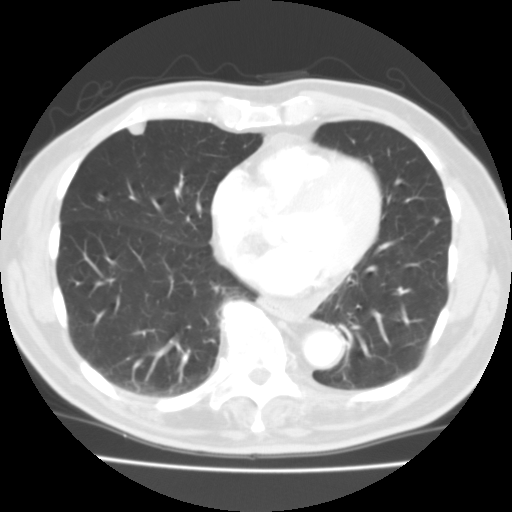
Axial chest CT slice 60 of 119 (counted from the lowest slice); 3.00 mm thick, image width 311 mm. Pulmonary nodule, outlined by all four readers. Box on this slice left=127, top=121, right=147, bottom=136, the union of the readers' outlines on this slice; longest diameter on this slice 12.6 mm on average over the four outlines (12.1–13.1 mm). Ratings, by the readers' most common answer with dissent counted, for the whole nodule: texture 5/5 (solid), all four readers agreeing; margin 5/5 (circumscribed), all four readers agreeing; sphericity 4/5 by two of four readers; the rest gave 2/5 (one), 3/5 (ovoid) (one); calcification absent, all four readers agreeing; internal structure soft tissue, all four readers agreeing; subtlety 5/5, all four readers agreeing; malignancy likelihood 4/5 by two of four readers; the rest gave 2/5 (one), 3/5 (one). Scale key (1–5): texture non-solid→solid, margin indistinct→circumscribed, sphericity linear→round, subtlety extremely subtle→obvious, malignancy likelihood highly unlikely→highly suspicious of cancer. Box edges are in pixels from the top-left corner of the image.
Tube voltage 135 kVp; convolution kernel FC01.